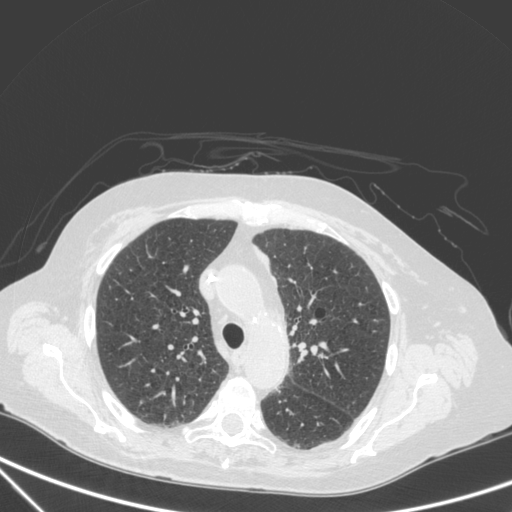
Chest CT, axial plane, 120 kVp, kernel C. Slice 232/350 from the bottom of the scan; thickness 1.50 mm; image width 371 mm.
Pulmonary nodule outlined by all four readers, three of them on this slice; box left=317, top=352, right=324, bottom=358 (the union of the readers' outlines on this slice); median longest diameter on this slice 5.1 mm (readers' outlines 3.6–5.8 mm). Median ratings and the readers' spread, for the whole nodule: texture 5/5 (solid), all four readers agreeing; margin 4/5, all four readers agreeing; sphericity 3/5 (ovoid) at the median of four readers, spread 3/5 (ovoid) to 4/5; calcification absent from all four readers; internal structure soft tissue, all four readers agreeing; median subtlety 5/5 (readers ranged 4–5); malignancy likelihood 3.5/5 at the median of four readers, spread 2–5. Scale key (1–5): texture non-solid→solid, margin indistinct→circumscribed, sphericity linear→round, subtlety extremely subtle→obvious, malignancy likelihood highly unlikely→highly suspicious of cancer. Box edges are in pixels from the top-left corner of the image.